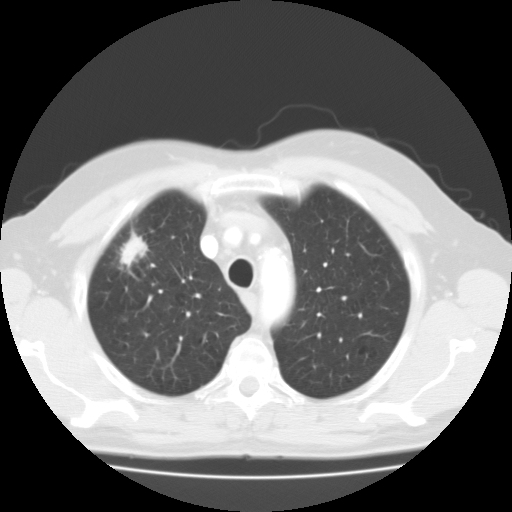
This is axial slice 88 of 109 (slice 1 is the lowest) of a chest CT; the image is 369 mm wide and the slice is 3.00 mm thick. Two pulmonary nodules on this slice, listed from the image's left to its right. (1) Pulmonary nodule, outlined by all four readers, three of them on this slice. Box on this slice left=122, top=317, right=128, bottom=322, the union of the readers' outlines on this slice; median longest diameter on this slice 4.8 mm (readers' outlines 3.9–4.8 mm). Median ratings and the readers' spread, for the whole nodule: median texture 5/5 (solid) (readers ranged 2/5 to 5/5 (solid)); margin 4/5 at the median of four readers, spread 3/5 to 5/5 (circumscribed); sphericity 4.5/5 at the median of four readers, spread 3/5 (ovoid) to 5/5 (round); calcification absent from all four readers; internal structure soft tissue, all four readers agreeing; median subtlety 4/5 (readers ranged 3–5); malignancy likelihood 2/5 at the median of four readers, spread 2–3. (2) Pulmonary nodule outlined by three of the four readers; box left=120, top=230, right=150, bottom=268 (the union of the readers' outlines on this slice); longest diameter on this slice 27.0–27.8 mm across the three outlines. The readers' ratings, as ranges where they differ, for the whole nodule: texture from 4/5 to 5/5 (solid) across the three readers; margin from 1/5 (indistinct) to 4/5 across the three readers; sphericity from 2/5 to 3/5 (ovoid) across the three readers; calcification absent from all three readers; internal structure soft tissue from all three readers; subtlety 5/5 from all three readers; malignancy likelihood 3–5/5 (the readers disagree). Scale key (1–5): texture non-solid→solid, margin indistinct→circumscribed, sphericity linear→round, subtlety extremely subtle→obvious, malignancy likelihood highly unlikely→highly suspicious of cancer. Box edges are in pixels from the top-left corner of the image.
Acquired at 135 kVp and reconstructed with the FC01 kernel.